Chest CT, axial plane, 120 kVp, kernel B31f. Slice 59/114 from the bottom of the scan; thickness 3.00 mm; image width 353 mm.
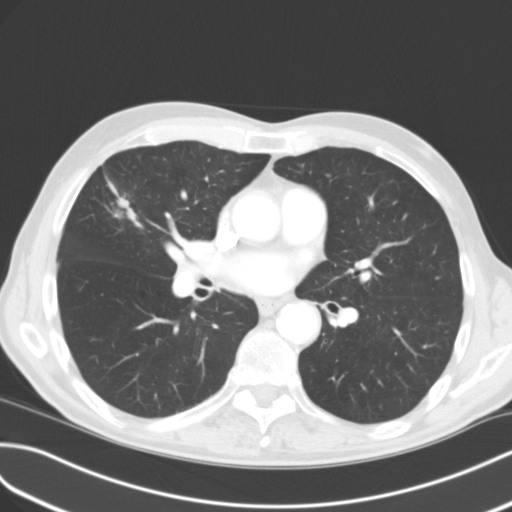
Pulmonary nodule, outlined by all four readers. Box on this slice left=107, top=181, right=142, bottom=228, the union of the readers' outlines on this slice; median longest diameter on this slice 39.0 mm (readers' outlines 18.9–40.0 mm). Median ratings and the readers' spread, for the whole nodule: median texture 4.5/5 (readers ranged 4/5 to 5/5 (solid)); margin 4/5 at the median of four readers, spread 3/5 to 5/5 (circumscribed); sphericity 3.5/5 at the median of four readers, spread 3/5 (ovoid) to 4/5; calcification absent, all four readers agreeing; internal structure soft tissue, all four readers agreeing; subtlety 5/5, all four readers agreeing; malignancy likelihood 4/5 at the median of four readers, spread 3–5. Scale key (1–5): texture non-solid→solid, margin indistinct→circumscribed, sphericity linear→round, subtlety extremely subtle→obvious, malignancy likelihood highly unlikely→highly suspicious of cancer. Box edges are in pixels from the top-left corner of the image.